One axial slice (380 of 465, counting up from the lowest) of a chest CT acquired at 120 kVp with the STANDARD kernel; the image is 360 mm wide and the slice is 1.25 mm thick.
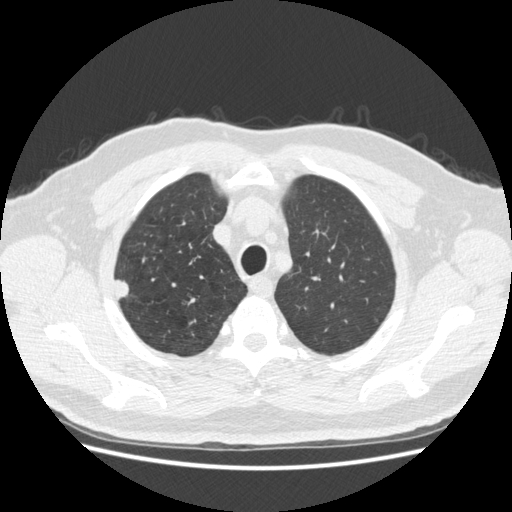
Pulmonary nodule outlined by all four readers; box left=113, top=277, right=130, bottom=300 (the union of the readers' outlines on this slice); longest diameter on this slice 14.6 mm on average over the four outlines (12.1–16.9 mm). Ratings, by the readers' most common answer with dissent counted, for the whole nodule: texture 5/5 (solid) from all four readers; margin 5/5 (circumscribed) by three of four readers; the rest gave 4/5 (one); sphericity 3/5 (ovoid) by two of four readers; the rest gave 4/5 (one), 5/5 (round) (one); calcification absent from all four readers; internal structure soft tissue from all four readers; most readers (three of four) put subtlety at 5/5, others 4/5 (one); malignancy likelihood 5/5 by two of four readers; the rest gave 2/5 (one), 3/5 (one). Scale key (1–5): texture non-solid→solid, margin indistinct→circumscribed, sphericity linear→round, subtlety extremely subtle→obvious, malignancy likelihood highly unlikely→highly suspicious of cancer. Box edges are in pixels from the top-left corner of the image.